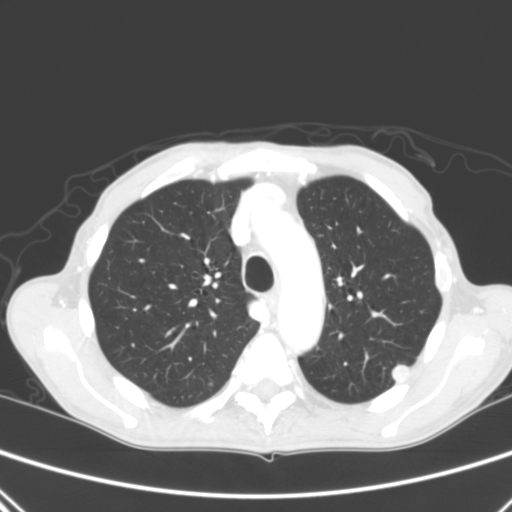
One axial slice (212 of 290, counting up from the lowest) of a chest CT acquired at 120 kVp with the B kernel; the image is 327 mm wide and the slice is 2.00 mm thick.
Pulmonary nodule outlined by all four readers; box left=391, top=363, right=410, bottom=383 (the union of the readers' outlines on this slice); longest diameter on this slice 12.9 mm on average over the four outlines (11.4–13.8 mm). The readers' prevailing ratings and who disagreed, for the whole nodule: texture 5/5 (solid) by three of four readers; the rest gave 4/5 (one); margin split among the readers: 4/5 (two), 5/5 (circumscribed) (two); most readers (three of four) put sphericity at 5/5 (round), others 3/5 (ovoid) (one); calcification absent by three of four readers, laminated calcification (one); internal structure soft tissue from all four readers; subtlety 5/5 by three of four readers; the rest gave 4/5 (one); malignancy likelihood split among the readers: 2/5 (one), 3/5 (one), 4/5 (one), 5/5 (one). Scale key (1–5): texture non-solid→solid, margin indistinct→circumscribed, sphericity linear→round, subtlety extremely subtle→obvious, malignancy likelihood highly unlikely→highly suspicious of cancer. Box edges are in pixels from the top-left corner of the image.